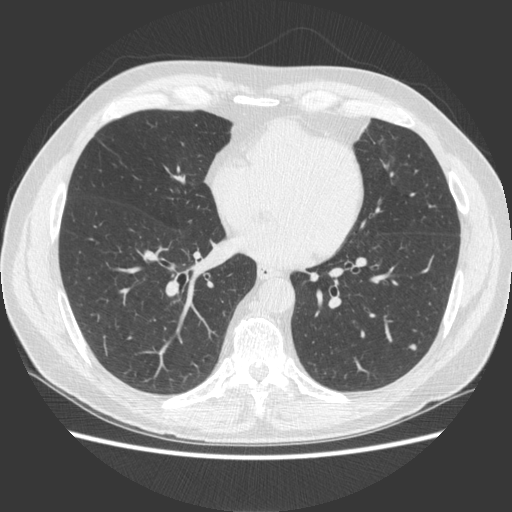
This is axial slice 203 of 500 (slice 1 is the lowest) of a chest CT; the image is 360 mm wide and the slice is 1.25 mm thick. Pulmonary nodule outlined by three of the four readers; box left=408, top=344, right=417, bottom=352 (the union of the readers' outlines on this slice); the three outlines give a longest diameter on this slice between 5.1 and 8.0 mm. The readers' ratings, as ranges where they differ, for the whole nodule: texture from 4/5 to 5/5 (solid) across the three readers; margin from 4/5 to 5/5 (circumscribed) across the three readers; sphericity from 3/5 (ovoid) to 5/5 (round) across the three readers; calcification absent, all three readers agreeing; internal structure soft tissue from all three readers; subtlety from 4/5 to 5/5 across the three readers; malignancy likelihood from 2/5 to 4/5 across the three readers. Scale key (1–5): texture non-solid→solid, margin indistinct→circumscribed, sphericity linear→round, subtlety extremely subtle→obvious, malignancy likelihood highly unlikely→highly suspicious of cancer. Box edges are in pixels from the top-left corner of the image.
Tube voltage 120 kVp; convolution kernel STANDARD.